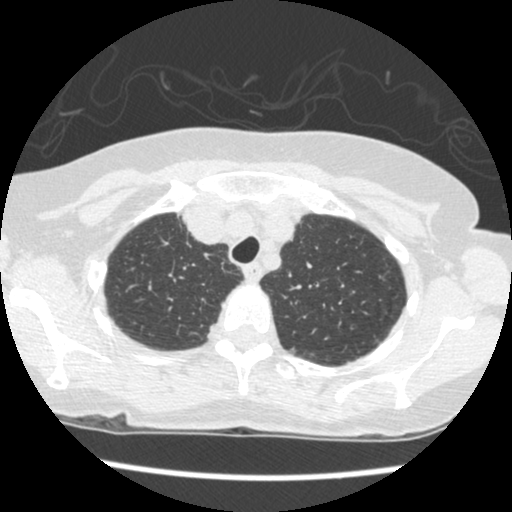
Axial chest CT slice 388 of 461 (counted from the lowest slice); tube voltage 120 kVp, convolution kernel STANDARD; slices 1.25 mm thick, image width 300 mm.
Pulmonary nodule at left=288, top=347, right=295, bottom=355 (box = the union of the readers' outlines on this slice), outlined by all four readers; longest diameter on this slice 3.9 mm on average over the four outlines (3.2–4.5 mm). The readers' prevailing ratings and who disagreed, for the whole nodule: texture 5/5 (solid), all four readers agreeing; margin split among the readers: 4/5 (two), 5/5 (circumscribed) (two); sphericity 5/5 (round) by two of four readers; the rest gave 3/5 (ovoid) (one), 4/5 (one); calcification absent from all four readers; internal structure soft tissue from all four readers; most readers (three of four) put subtlety at 3/5, others 4/5 (one); malignancy likelihood 2/5 by two of four readers; the rest gave 1/5 (one), 4/5 (one). Scale key (1–5): texture non-solid→solid, margin indistinct→circumscribed, sphericity linear→round, subtlety extremely subtle→obvious, malignancy likelihood highly unlikely→highly suspicious of cancer. Box edges are in pixels from the top-left corner of the image.